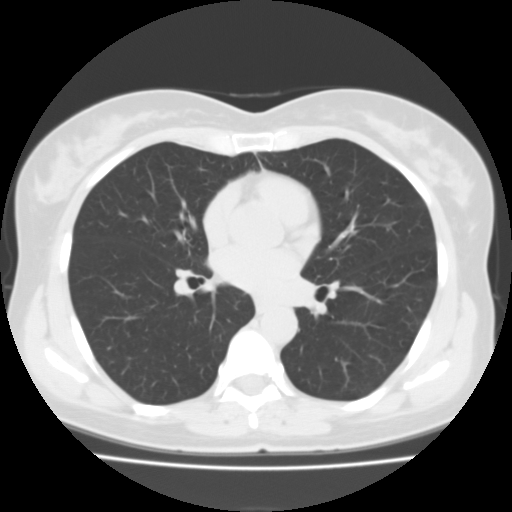
Slice 51/105 of a chest CT, counting up from the lowest; image width 330 mm, slice thickness 3.00 mm. The readers outlined no nodule of 3 mm or more on this slice.
Scan settings: 135 kVp, FC01 reconstruction kernel.